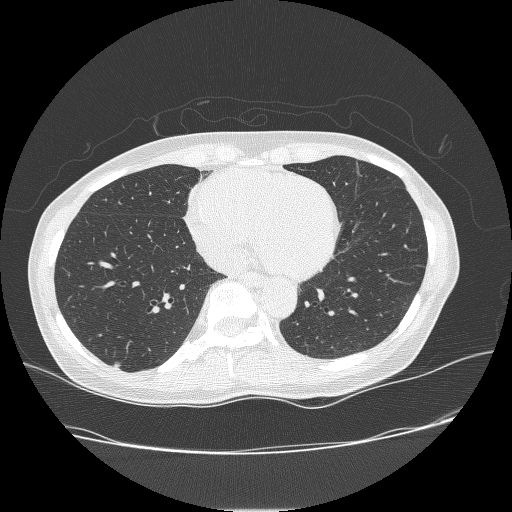
Slice 98/238 of a chest CT, counting up from the lowest; image width 360 mm, slice thickness 1.25 mm. Pulmonary nodule at left=112, top=361, right=122, bottom=369 (box = that reader's outline on this slice), outlined by one of the four readers; longest diameter on this slice 7.2 mm. Ratings by that reader, for the whole nodule: texture 3/5 (part-solid); margin 4/5; sphericity 3/5 (ovoid); calcification absent; internal structure soft tissue; subtlety 5/5; malignancy likelihood 3/5. Scale key (1–5): texture non-solid→solid, margin indistinct→circumscribed, sphericity linear→round, subtlety extremely subtle→obvious, malignancy likelihood highly unlikely→highly suspicious of cancer. Box edges are in pixels from the top-left corner of the image.
Tube voltage 120 kVp; convolution kernel BONE.